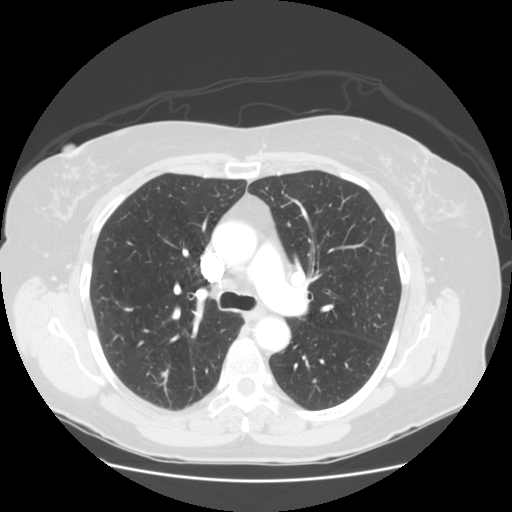
Axial chest CT slice 84 of 128 (counted from the lowest slice); 2.50 mm thick, image width 380 mm. Pulmonary nodule, outlined by one of the four readers. Box on this slice left=161, top=371, right=165, bottom=377, that reader's outline on this slice; longest diameter on this slice 5.0 mm. That reader's ratings, for the whole nodule: texture 5/5 (solid); margin 5/5 (circumscribed); sphericity 5/5 (round); calcification absent; internal structure soft tissue; subtlety 3/5; malignancy likelihood 2/5. Scale key (1–5): texture non-solid→solid, margin indistinct→circumscribed, sphericity linear→round, subtlety extremely subtle→obvious, malignancy likelihood highly unlikely→highly suspicious of cancer. Box edges are in pixels from the top-left corner of the image.
Tube voltage 120 kVp; convolution kernel STANDARD.